Chest CT, axial plane, 120 kVp, kernel B30f. Slice 286/558 from the bottom of the scan; thickness 0.75 mm; image width 332 mm.
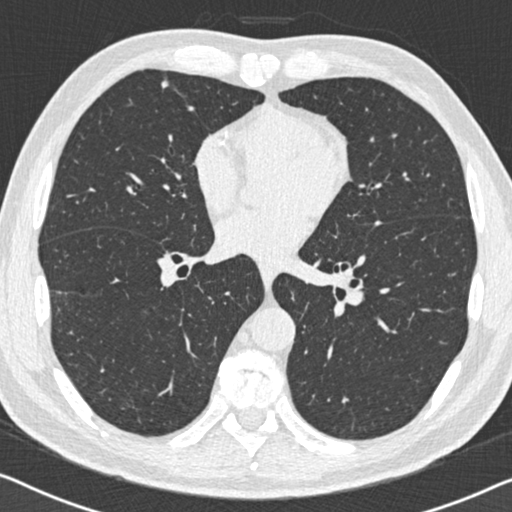
Pulmonary nodule outlined by two of the four readers; box left=160, top=81, right=169, bottom=89 (the union of the readers' outlines on this slice); median longest diameter on this slice 6.0 mm (readers' outlines 5.6–6.4 mm). Median ratings and the readers' spread, for the whole nodule: median texture 4.5/5 (readers ranged 4/5 to 5/5 (solid)); median margin 3.5/5 (readers ranged 3/5 to 4/5); median sphericity 3.5/5 (readers ranged 3/5 (ovoid) to 4/5); calcification absent from both readers; internal structure soft tissue, both readers agreeing; median subtlety 4/5 (readers ranged 3–5); median malignancy likelihood 2.5/5 (readers ranged 2–3). Scale key (1–5): texture non-solid→solid, margin indistinct→circumscribed, sphericity linear→round, subtlety extremely subtle→obvious, malignancy likelihood highly unlikely→highly suspicious of cancer. Box edges are in pixels from the top-left corner of the image.